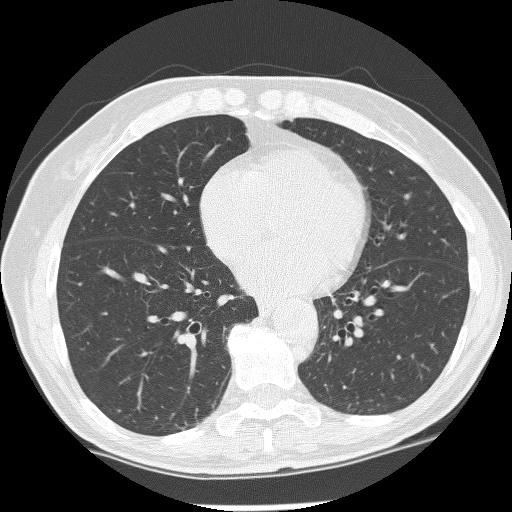
Slice 101/245 of a chest CT, counting up from the lowest; image width 303 mm, slice thickness 1.25 mm. This slice carries no reader outline of a nodule 3 mm or larger.
Tube voltage 120 kVp; convolution kernel BONE.